One axial slice (114 of 305, counting up from the lowest) of a chest CT acquired at 140 kVp with the B kernel; the image is 427 mm wide and the slice is 2.00 mm thick.
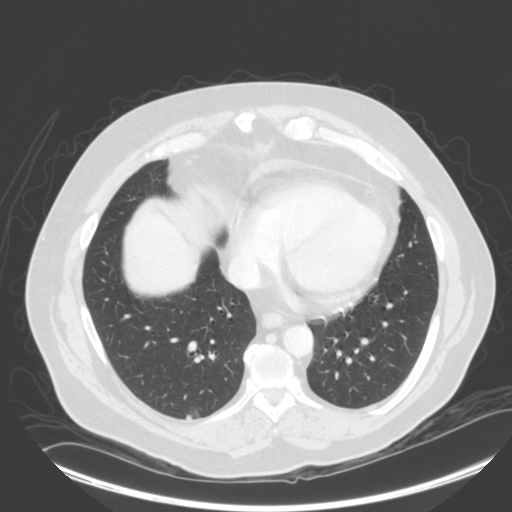
Pulmonary nodule, outlined by three of the four readers. Box on this slice left=185, top=415, right=192, bottom=420, the union of the readers' outlines on this slice; longest diameter on this slice 5.5 mm on average over the three outlines (4.9–6.1 mm). Ratings, by the readers' most common answer with dissent counted, for the whole nodule: texture 5/5 (solid), all three readers agreeing; most readers (two of three) put margin at 5/5 (circumscribed), others 4/5 (one); sphericity 4/5 from all three readers; calcification absent, all three readers agreeing; internal structure soft tissue from all three readers; subtlety 5/5 by two of three readers; the rest gave 4/5 (one); malignancy likelihood 3/5 by two of three readers; the rest gave 2/5 (one). Scale key (1–5): texture non-solid→solid, margin indistinct→circumscribed, sphericity linear→round, subtlety extremely subtle→obvious, malignancy likelihood highly unlikely→highly suspicious of cancer. Box edges are in pixels from the top-left corner of the image.